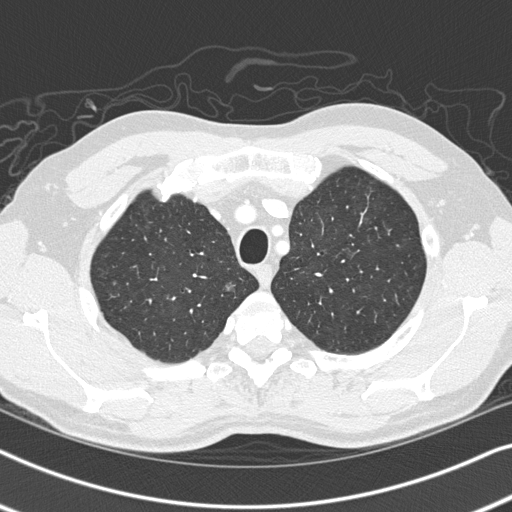
Chest CT, axial plane, 120 kVp, kernel B45f. Slice 271/326 from the bottom of the scan; thickness 1.00 mm; image width 330 mm.
Pulmonary nodule at left=224, top=281, right=236, bottom=293 (box = the union of the readers' outlines on this slice), outlined by all four readers; median longest diameter on this slice 7.9 mm (readers' outlines 6.3–8.7 mm). Median ratings and the readers' spread, for the whole nodule: median texture 1/5 (non-solid) (readers ranged 1/5 (non-solid) to 3/5 (part-solid)); margin 2/5 at the median of four readers, spread 2/5 to 5/5 (circumscribed); median sphericity 4/5 (readers ranged 4/5 to 5/5 (round)); calcification absent, all four readers agreeing; internal structure soft tissue, all four readers agreeing; median subtlety 2/5 (readers ranged 1–4); median malignancy likelihood 2.5/5 (readers ranged 2–3). Scale key (1–5): texture non-solid→solid, margin indistinct→circumscribed, sphericity linear→round, subtlety extremely subtle→obvious, malignancy likelihood highly unlikely→highly suspicious of cancer. Box edges are in pixels from the top-left corner of the image.